Axial slice 116 of 465 of a chest CT (slice 1 is the lowest), reconstructed with the STANDARD kernel at 120 kVp; 1.25 mm slice thickness and 300 mm image width.
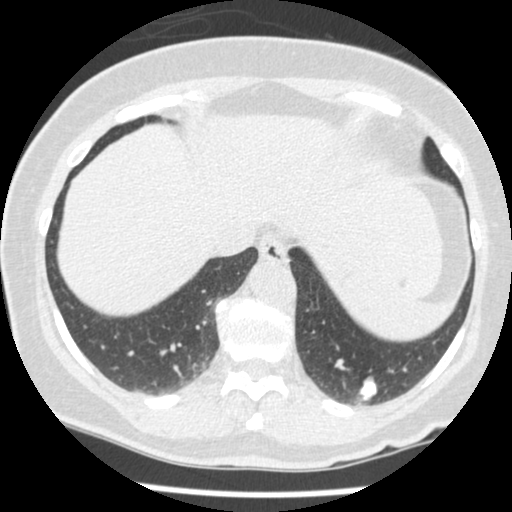
Pulmonary nodule at left=360, top=377, right=377, bottom=401 (box = the union of the readers' outlines on this slice), outlined by all four readers; longest diameter on this slice 13.5 mm on average over the four outlines (10.2–15.2 mm). The readers' prevailing ratings and who disagreed, for the whole nodule: texture 5/5 (solid), all four readers agreeing; margin 4/5 by two of four readers; the rest gave 3/5 (one), 5/5 (circumscribed) (one); most readers (three of four) put sphericity at 4/5, others 3/5 (ovoid) (one); calcification absent by two of four readers, solid calcification (one), central calcification (one); internal structure soft tissue, all four readers agreeing; subtlety 5/5, all four readers agreeing; malignancy likelihood 1/5 by two of four readers; the rest gave 4/5 (one), 5/5 (one). Scale key (1–5): texture non-solid→solid, margin indistinct→circumscribed, sphericity linear→round, subtlety extremely subtle→obvious, malignancy likelihood highly unlikely→highly suspicious of cancer. Box edges are in pixels from the top-left corner of the image.